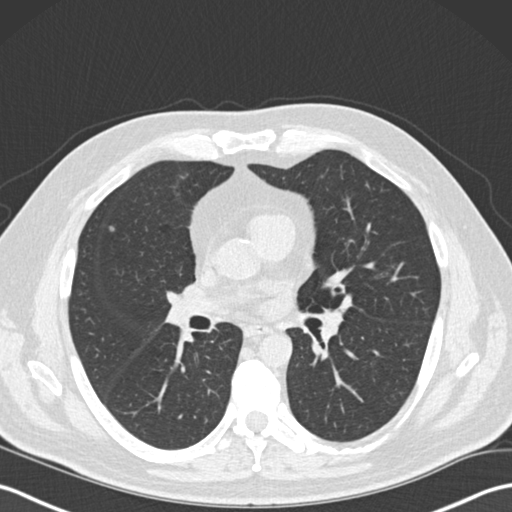
One axial slice (107 of 191, counting up from the lowest) of a chest CT acquired at 120 kVp with the B30f kernel; the image is 350 mm wide and the slice is 2.00 mm thick.
Pulmonary nodule at left=108, top=225, right=115, bottom=232 (box = the union of the readers' outlines on this slice), outlined by all four readers; longest diameter on this slice 4.4–5.5 mm across the four outlines. The readers' ratings, as ranges where they differ, for the whole nodule: texture from 2/5 to 5/5 (solid) across the four readers; margin from 3/5 to 5/5 (circumscribed) across the four readers; sphericity from 3/5 (ovoid) to 5/5 (round) across the four readers; calcification absent, all four readers agreeing; internal structure soft tissue, all four readers agreeing; subtlety rated between 3 and 5 out of 5 by the four readers; malignancy likelihood 2–3/5 (the readers disagree). Scale key (1–5): texture non-solid→solid, margin indistinct→circumscribed, sphericity linear→round, subtlety extremely subtle→obvious, malignancy likelihood highly unlikely→highly suspicious of cancer. Box edges are in pixels from the top-left corner of the image.